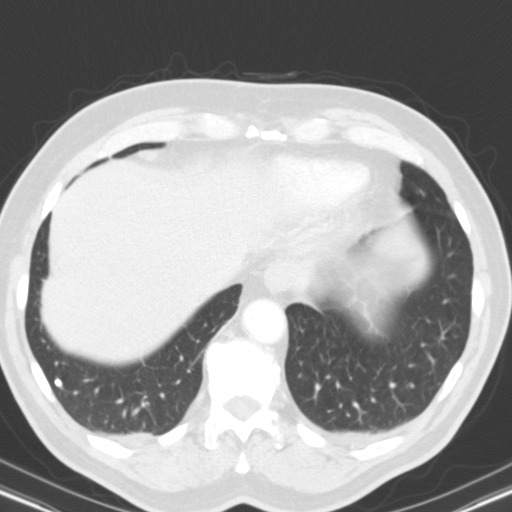
One axial slice (34 of 116, counting up from the lowest) of a chest CT acquired at 130 kVp with the B31s kernel; the image is 342 mm wide and the slice is 3.00 mm thick.
Pulmonary nodule, outlined by all four readers. Box on this slice left=55, top=379, right=62, bottom=388, the union of the readers' outlines on this slice; longest diameter on this slice 6.2 mm on average over the four outlines (5.7–6.9 mm). Ratings, by the readers' most common answer with dissent counted, for the whole nodule: texture 5/5 (solid), all four readers agreeing; margin 5/5 (circumscribed) from all four readers; sphericity 4/5 by two of four readers; the rest gave 3/5 (ovoid) (one), 5/5 (round) (one); calcification solid calcification, all four readers agreeing; internal structure soft tissue, all four readers agreeing; subtlety split among the readers: 4/5 (two), 5/5 (two); malignancy likelihood 1/5 from all four readers. Scale key (1–5): texture non-solid→solid, margin indistinct→circumscribed, sphericity linear→round, subtlety extremely subtle→obvious, malignancy likelihood highly unlikely→highly suspicious of cancer. Box edges are in pixels from the top-left corner of the image.